Axial slice 84 of 421 of a chest CT (slice 1 is the lowest), reconstructed with the STANDARD kernel at 120 kVp; 1.25 mm slice thickness and 360 mm image width.
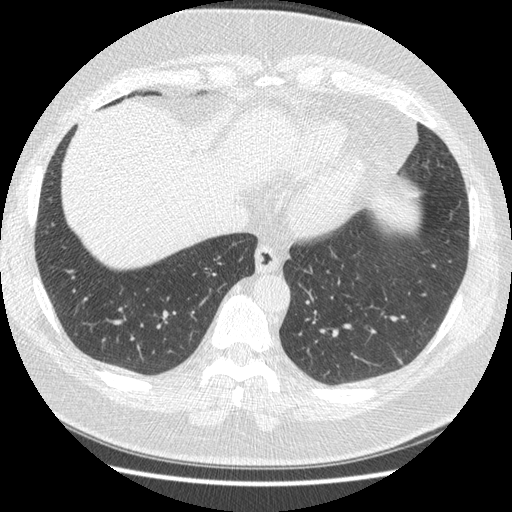
Pulmonary nodule, outlined four times (the source holds four more outlines, not used), two of them on this slice. Box on this slice left=397, top=359, right=402, bottom=364, the union of the readers' outlines on this slice; the two outlines give a longest diameter on this slice between 2.0 and 5.0 mm. The readers' ratings, as ranges where they differ, for the whole nodule: texture from 4/5 to 5/5 (solid) across the four readers; margin from 3/5 to 4/5 across the four readers; sphericity from 2/5 to 4/5 across the four readers; calcification absent from all four readers; internal structure soft tissue, all four readers agreeing; subtlety 4–5/5 (the readers disagree); malignancy likelihood rated between 2 and 5 out of 5 by the four readers. Scale key (1–5): texture non-solid→solid, margin indistinct→circumscribed, sphericity linear→round, subtlety extremely subtle→obvious, malignancy likelihood highly unlikely→highly suspicious of cancer. Box edges are in pixels from the top-left corner of the image.